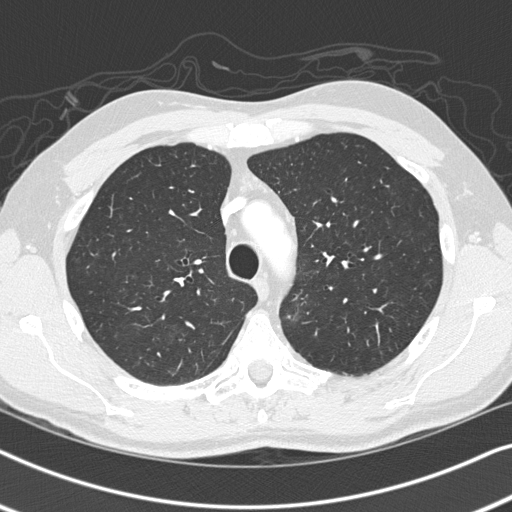
Axial chest CT slice 245 of 326 (counted from the lowest slice); tube voltage 120 kVp, convolution kernel B45f; slices 1.00 mm thick, image width 330 mm.
Pulmonary nodule outlined by three of the four readers, one of them on this slice; box left=292, top=315, right=298, bottom=321 (the one reader's outline on this slice); longest diameter on this slice 4.6 mm. Ratings, by the readers' most common answer with dissent counted, for the whole nodule: texture 5/5 (solid) by two of three readers; the rest gave 4/5 (one); margin split among the readers: 3/5 (one), 4/5 (one), 5/5 (circumscribed) (one); sphericity split among the readers: 2/5 (one), 3/5 (ovoid) (one), 5/5 (round) (one); calcification absent, all three readers agreeing; internal structure soft tissue, all three readers agreeing; subtlety split among the readers: 3/5 (one), 4/5 (one), 5/5 (one); malignancy likelihood 2/5 by two of three readers; the rest gave 3/5 (one). Scale key (1–5): texture non-solid→solid, margin indistinct→circumscribed, sphericity linear→round, subtlety extremely subtle→obvious, malignancy likelihood highly unlikely→highly suspicious of cancer. Box edges are in pixels from the top-left corner of the image.